Axial chest CT slice 96 of 117 (counted from the lowest slice); tube voltage 120 kVp, convolution kernel LUNG; slices 2.50 mm thick, image width 370 mm.
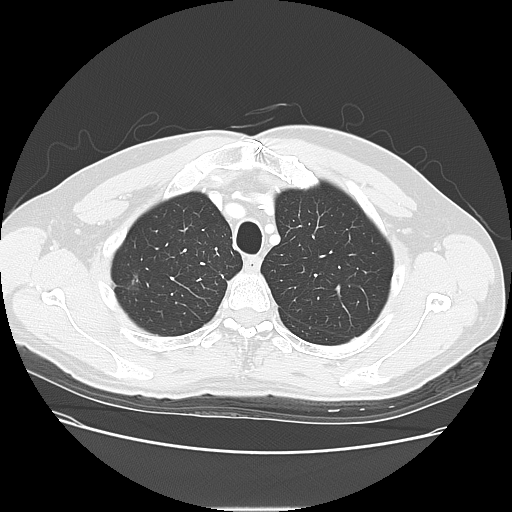
Pulmonary nodule, outlined by all four readers, one of them on this slice. Box on this slice left=132, top=280, right=135, bottom=285, the one reader's outline on this slice; longest diameter on this slice 3.9 mm. The readers' ratings, as ranges where they differ, for the whole nodule: texture 5/5 (solid) from all four readers; margin from 4/5 to 5/5 (circumscribed) across the four readers; sphericity from 4/5 to 5/5 (round) across the four readers; calcification: absent (three), solid calcification (one); internal structure soft tissue, all four readers agreeing; subtlety rated between 4 and 5 out of 5 by the four readers; malignancy likelihood from 1/5 to 4/5 across the four readers. Scale key (1–5): texture non-solid→solid, margin indistinct→circumscribed, sphericity linear→round, subtlety extremely subtle→obvious, malignancy likelihood highly unlikely→highly suspicious of cancer. Box edges are in pixels from the top-left corner of the image.